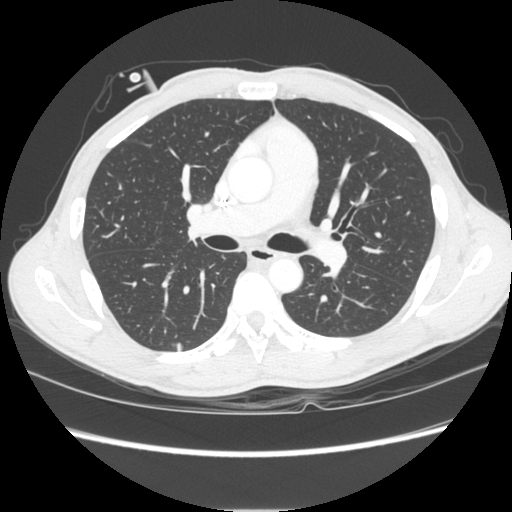
Axial chest CT slice 155 of 261 (counted from the lowest slice); tube voltage 120 kVp, convolution kernel STANDARD; slices 1.25 mm thick, image width 350 mm.
Pulmonary nodule outlined by all four readers; box left=175, top=342, right=184, bottom=352 (the union of the readers' outlines on this slice); the four outlines give a longest diameter on this slice between 4.3 and 7.4 mm. Ratings across the readers, for the whole nodule: texture 5/5 (solid) from all four readers; margin from 4/5 to 5/5 (circumscribed) across the four readers; sphericity from 3/5 (ovoid) to 5/5 (round) across the four readers; calcification absent, all four readers agreeing; internal structure soft tissue, all four readers agreeing; subtlety 3–5/5 (the readers disagree); malignancy likelihood from 2/5 to 5/5 across the four readers. Scale key (1–5): texture non-solid→solid, margin indistinct→circumscribed, sphericity linear→round, subtlety extremely subtle→obvious, malignancy likelihood highly unlikely→highly suspicious of cancer. Box edges are in pixels from the top-left corner of the image.